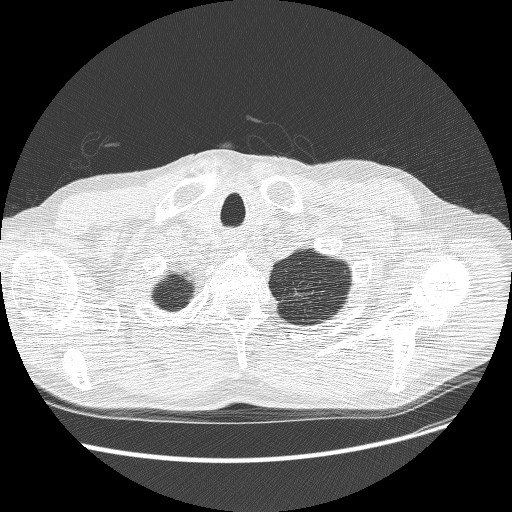
Chest CT, axial plane, 120 kVp, kernel BONE. Slice 252/268 from the bottom of the scan; thickness 1.25 mm; image width 380 mm.
Pulmonary nodule, outlined by three of the four readers, two of them on this slice. Box on this slice left=289, top=286, right=311, bottom=301, the union of the readers' outlines on this slice; the two outlines give a longest diameter on this slice between 8.9 and 16.7 mm. Ratings across the readers, for the whole nodule: texture 3/5 (part-solid), all three readers agreeing; margin 1/5 (indistinct) from all three readers; sphericity from 3/5 (ovoid) to 4/5 across the three readers; calcification absent, all three readers agreeing; internal structure soft tissue from all three readers; subtlety rated between 4 and 5 out of 5 by the three readers; malignancy likelihood rated between 4 and 5 out of 5 by the three readers. Scale key (1–5): texture non-solid→solid, margin indistinct→circumscribed, sphericity linear→round, subtlety extremely subtle→obvious, malignancy likelihood highly unlikely→highly suspicious of cancer. Box edges are in pixels from the top-left corner of the image.